Axial slice 373 of 525 of a chest CT (slice 1 is the lowest), reconstructed with the B30f kernel at 120 kVp; 0.75 mm slice thickness and 338 mm image width.
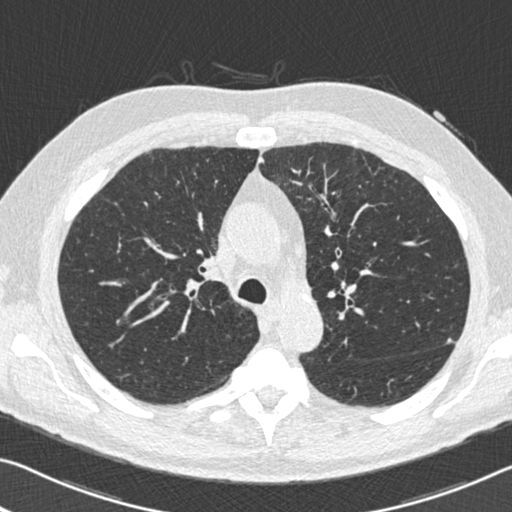
Pulmonary nodule at left=447, top=338, right=452, bottom=344 (box = that reader's outline on this slice), outlined by one of the four readers; longest diameter on this slice 4.7 mm. That reader's ratings, for the whole nodule: texture 5/5 (solid); margin 5/5 (circumscribed); sphericity 4/5; calcification absent; internal structure soft tissue; subtlety 5/5; malignancy likelihood 3/5. Scale key (1–5): texture non-solid→solid, margin indistinct→circumscribed, sphericity linear→round, subtlety extremely subtle→obvious, malignancy likelihood highly unlikely→highly suspicious of cancer. Box edges are in pixels from the top-left corner of the image.